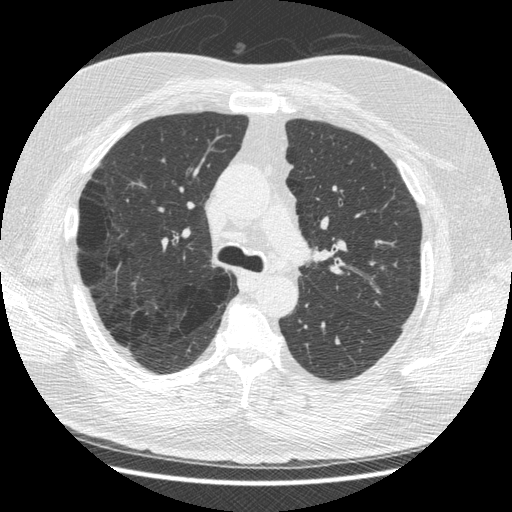
Slice 310/487 of a chest CT, counting up from the lowest; image width 360 mm, slice thickness 1.25 mm. Pulmonary nodule outlined by two of the four readers; box left=379, top=266, right=385, bottom=270 (the union of the readers' outlines on this slice); median longest diameter on this slice 4.3 mm (readers' outlines 3.8–4.7 mm). Ratings, median across the readers with their spread, for the whole nodule: median texture 3.5/5 (readers ranged 3/5 (part-solid) to 4/5); margin 3/5 at the median of two readers, spread 2/5 to 4/5; sphericity 3/5 (ovoid), both readers agreeing; calcification absent from both readers; internal structure soft tissue, both readers agreeing; median subtlety 2.5/5 (readers ranged 2–3); median malignancy likelihood 3.5/5 (readers ranged 3–4). Scale key (1–5): texture non-solid→solid, margin indistinct→circumscribed, sphericity linear→round, subtlety extremely subtle→obvious, malignancy likelihood highly unlikely→highly suspicious of cancer. Box edges are in pixels from the top-left corner of the image.
Scan settings: 120 kVp, STANDARD reconstruction kernel.